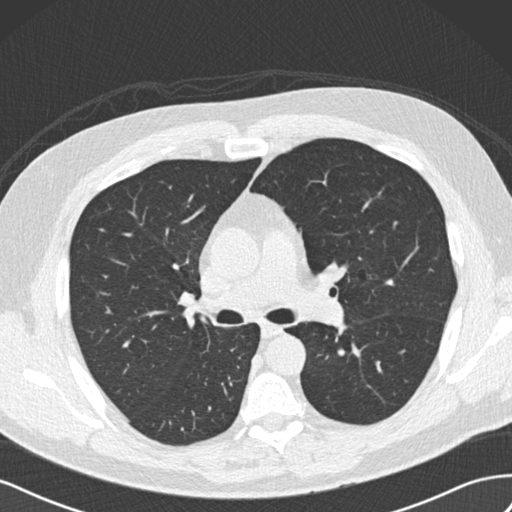
This is axial slice 131 of 206 (slice 1 is the lowest) of a chest CT; the image is 360 mm wide and the slice is 2.00 mm thick. This slice carries no reader outline of a nodule 3 mm or larger.
Acquired at 120 kVp and reconstructed with the B30f kernel.